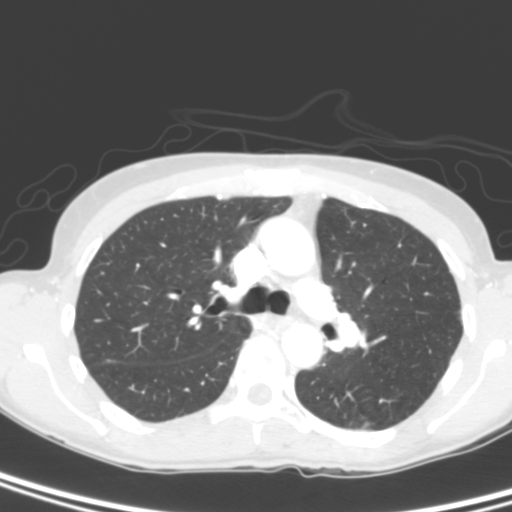
This is axial slice 182 of 280 (slice 1 is the lowest) of a chest CT; the image is 293 mm wide and the slice is 2.00 mm thick. Pulmonary nodule, outlined by all four readers, two of them on this slice. Box on this slice left=106, top=359, right=115, bottom=363, the union of the readers' outlines on this slice; the two outlines give a longest diameter on this slice between 2.6 and 4.9 mm. Ratings across the readers, for the whole nodule: texture from 4/5 to 5/5 (solid) across the four readers; margin from 4/5 to 5/5 (circumscribed) across the four readers; sphericity from 3/5 (ovoid) to 5/5 (round) across the four readers; calcification absent, all four readers agreeing; internal structure soft tissue from all four readers; subtlety from 2/5 to 5/5 across the four readers; malignancy likelihood from 2/5 to 4/5 across the four readers. Scale key (1–5): texture non-solid→solid, margin indistinct→circumscribed, sphericity linear→round, subtlety extremely subtle→obvious, malignancy likelihood highly unlikely→highly suspicious of cancer. Box edges are in pixels from the top-left corner of the image.
Tube voltage 120 kVp; convolution kernel B.